Chest CT, axial plane, 120 kVp, kernel STANDARD. Slice 57/144 from the bottom of the scan; thickness 2.50 mm; image width 340 mm.
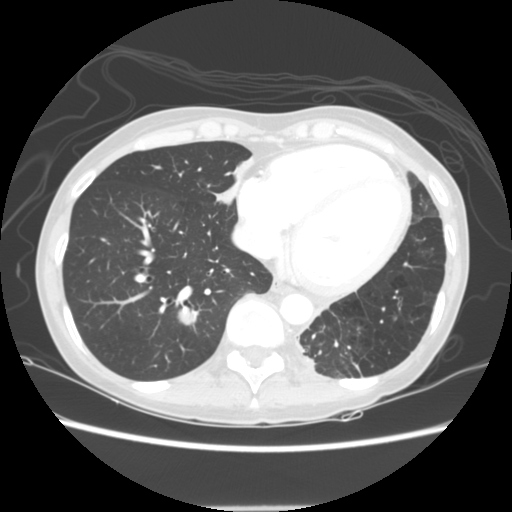
Two pulmonary nodules are outlined on this slice; from the image's left to its right: (1) Pulmonary nodule, outlined by all four readers. Box on this slice left=177, top=306, right=198, bottom=325, the union of the readers' outlines on this slice; median longest diameter on this slice 13.2 mm (readers' outlines 12.9–14.3 mm). Median ratings and the readers' spread, for the whole nodule: texture 5/5 (solid) from all four readers; median margin 4.5/5 (readers ranged 3/5 to 5/5 (circumscribed)); median sphericity 5/5 (round) (readers ranged 3/5 (ovoid) to 5/5 (round)); calcification absent from all four readers; internal structure soft tissue, all four readers agreeing; subtlety 5/5, all four readers agreeing; malignancy likelihood 3.5/5 at the median of four readers, spread 3–5. (2) Pulmonary nodule, outlined by two of the four readers. Box on this slice left=215, top=185, right=237, bottom=205, the union of the readers' outlines on this slice; longest diameter on this slice 14.1–16.3 mm across the two outlines. Ratings across the readers, for the whole nodule: texture 5/5 (solid), both readers agreeing; margin 4/5 from both readers; sphericity from 3/5 (ovoid) to 4/5 across the two readers; calcification absent, both readers agreeing; internal structure soft tissue, both readers agreeing; subtlety rated between 4 and 5 out of 5 by the two readers; malignancy likelihood 4/5 from both readers. Scale key (1–5): texture non-solid→solid, margin indistinct→circumscribed, sphericity linear→round, subtlety extremely subtle→obvious, malignancy likelihood highly unlikely→highly suspicious of cancer. Box edges are in pixels from the top-left corner of the image.